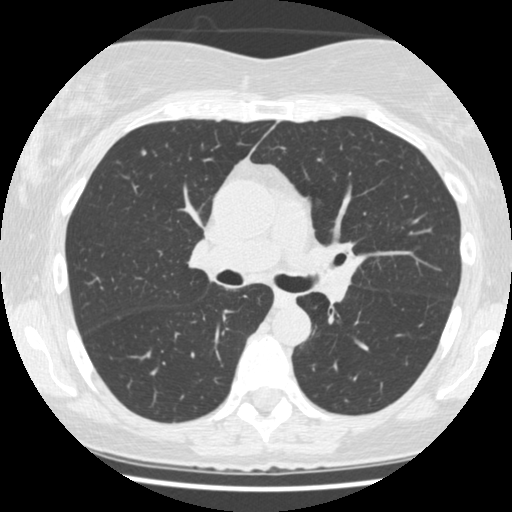
Axial chest CT slice 278 of 477 (counted from the lowest slice); tube voltage 120 kVp, convolution kernel STANDARD; slices 1.25 mm thick, image width 320 mm.
Pulmonary nodule at left=141, top=150, right=147, bottom=156 (box = the union of the readers' outlines on this slice), outlined by two of the four readers; longest diameter on this slice 3.8 mm on average over the two outlines (3.4–4.2 mm). The readers' prevailing ratings and who disagreed, for the whole nodule: texture 5/5 (solid) from both readers; margin split among the readers: 3/5 (one), 4/5 (one); sphericity split among the readers: 4/5 (one), 5/5 (round) (one); calcification absent, both readers agreeing; internal structure soft tissue from both readers; subtlety split among the readers: 1/5 (one), 2/5 (one); malignancy likelihood split among the readers: 1/5 (one), 2/5 (one). Scale key (1–5): texture non-solid→solid, margin indistinct→circumscribed, sphericity linear→round, subtlety extremely subtle→obvious, malignancy likelihood highly unlikely→highly suspicious of cancer. Box edges are in pixels from the top-left corner of the image.